One axial slice (136 of 558, counting up from the lowest) of a chest CT acquired at 120 kVp with the B30f kernel; the image is 332 mm wide and the slice is 0.75 mm thick.
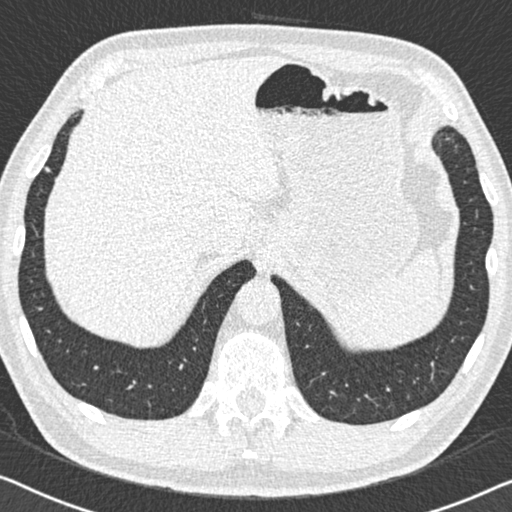
Pulmonary nodule at left=44, top=166, right=51, bottom=173 (box = the union of the readers' outlines on this slice), outlined by two of the four readers; longest diameter on this slice 4.9 mm on average over the two outlines (4.6–5.2 mm). The readers' prevailing ratings and who disagreed, for the whole nodule: texture split among the readers: 4/5 (one), 5/5 (solid) (one); margin 4/5 from both readers; sphericity split among the readers: 2/5 (one), 3/5 (ovoid) (one); calcification absent from both readers; internal structure soft tissue, both readers agreeing; subtlety split among the readers: 2/5 (one), 5/5 (one); malignancy likelihood split among the readers: 2/5 (one), 3/5 (one). Scale key (1–5): texture non-solid→solid, margin indistinct→circumscribed, sphericity linear→round, subtlety extremely subtle→obvious, malignancy likelihood highly unlikely→highly suspicious of cancer. Box edges are in pixels from the top-left corner of the image.